Axial chest CT slice 142 of 301 (counted from the lowest slice); tube voltage 120 kVp, convolution kernel B45f; slices 1.00 mm thick, image width 280 mm.
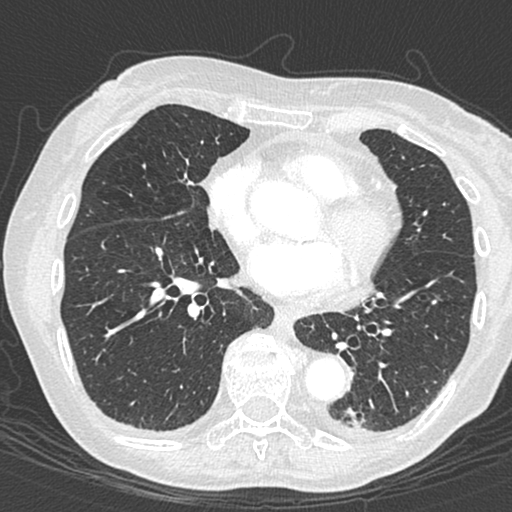
Pulmonary nodule at left=346, top=407, right=363, bottom=426 (box = the one reader's outline on this slice), outlined by three of the four readers, one of them on this slice; longest diameter on this slice 12.0 mm. Ratings across the readers, for the whole nodule: texture 5/5 (solid), all three readers agreeing; margin from 3/5 to 5/5 (circumscribed) across the three readers; sphericity from 3/5 (ovoid) to 5/5 (round) across the three readers; calcification: solid calcification (two), central calcification (one); internal structure soft tissue from all three readers; subtlety from 4/5 to 5/5 across the three readers; malignancy likelihood 1/5 from all three readers. Scale key (1–5): texture non-solid→solid, margin indistinct→circumscribed, sphericity linear→round, subtlety extremely subtle→obvious, malignancy likelihood highly unlikely→highly suspicious of cancer. Box edges are in pixels from the top-left corner of the image.